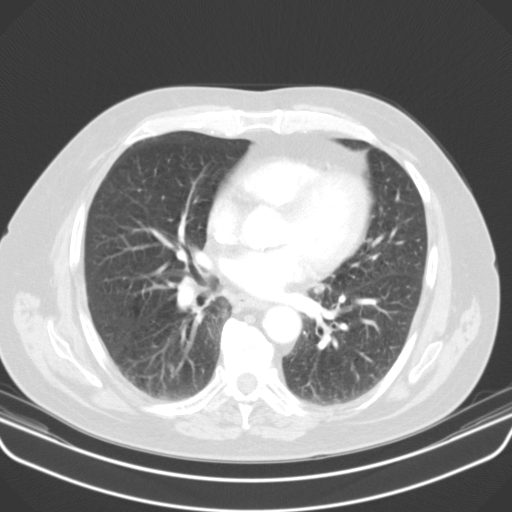
Axial slice 56 of 107 of a chest CT (slice 1 is the lowest), reconstructed with the B31s kernel at 130 kVp; 3.00 mm slice thickness and 380 mm image width.
Pulmonary nodule outlined by all four readers; box left=314, top=283, right=326, bottom=295 (the union of the readers' outlines on this slice); longest diameter on this slice 8.5–10.3 mm across the four outlines. Ratings across the readers, for the whole nodule: texture 5/5 (solid) from all four readers; margin from 4/5 to 5/5 (circumscribed) across the four readers; sphericity from 3/5 (ovoid) to 5/5 (round) across the four readers; calcification absent from all four readers; internal structure soft tissue, all four readers agreeing; subtlety 3–5/5 (the readers disagree); malignancy likelihood from 2/5 to 5/5 across the four readers. Scale key (1–5): texture non-solid→solid, margin indistinct→circumscribed, sphericity linear→round, subtlety extremely subtle→obvious, malignancy likelihood highly unlikely→highly suspicious of cancer. Box edges are in pixels from the top-left corner of the image.